One axial slice (291 of 484, counting up from the lowest) of a chest CT acquired at 120 kVp with the STANDARD kernel; the image is 340 mm wide and the slice is 1.25 mm thick.
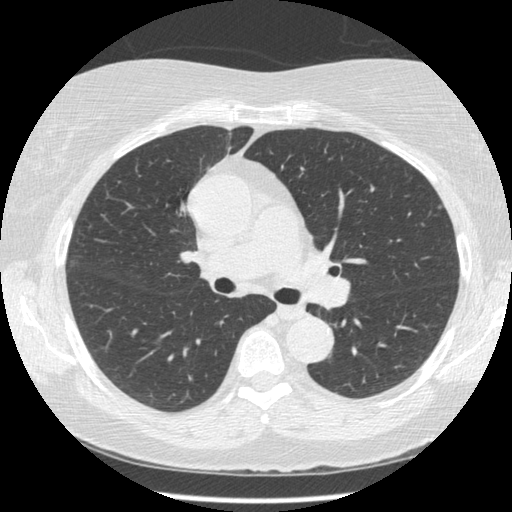
Pulmonary nodule at left=437, top=204, right=442, bottom=210 (box = that reader's outline on this slice), outlined by one of the four readers; longest diameter on this slice 4.5 mm. Ratings by that reader, for the whole nodule: texture 5/5 (solid); margin 4/5; sphericity 4/5; calcification absent; internal structure soft tissue; subtlety 5/5; malignancy likelihood 3/5. Scale key (1–5): texture non-solid→solid, margin indistinct→circumscribed, sphericity linear→round, subtlety extremely subtle→obvious, malignancy likelihood highly unlikely→highly suspicious of cancer. Box edges are in pixels from the top-left corner of the image.